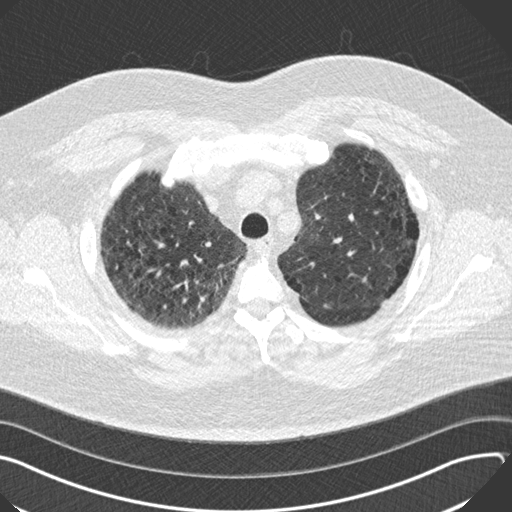
Axial slice 152 of 187 of a chest CT (slice 1 is the lowest), reconstructed with the B30f kernel at 120 kVp; 2.00 mm slice thickness and 380 mm image width.
Pulmonary nodule at left=322, top=303, right=332, bottom=309 (box = the union of the readers' outlines on this slice), outlined by all four readers, two of them on this slice; median longest diameter on this slice 6.6 mm (readers' outlines 6.6 mm). Median ratings and the readers' spread, for the whole nodule: texture 5/5 (solid) at the median of four readers, spread 4/5 to 5/5 (solid); margin 4.5/5 at the median of four readers, spread 4/5 to 5/5 (circumscribed); sphericity 4/5 from all four readers; calcification absent, all four readers agreeing; internal structure soft tissue from all four readers; median subtlety 4/5 (readers ranged 3–5); median malignancy likelihood 3.5/5 (readers ranged 2–4). Scale key (1–5): texture non-solid→solid, margin indistinct→circumscribed, sphericity linear→round, subtlety extremely subtle→obvious, malignancy likelihood highly unlikely→highly suspicious of cancer. Box edges are in pixels from the top-left corner of the image.